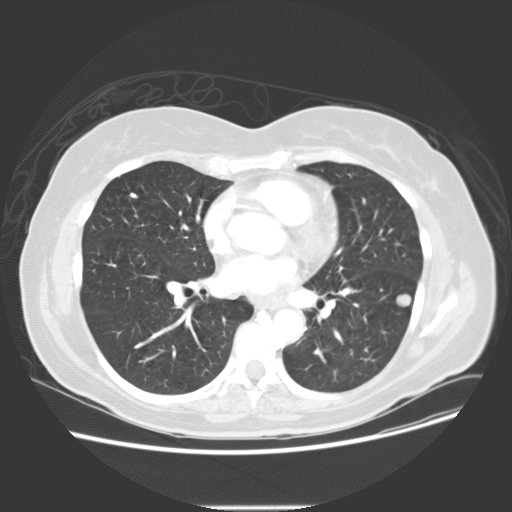
One axial slice (68 of 133, counting up from the lowest) of a chest CT acquired at 120 kVp with the STANDARD kernel; the image is 380 mm wide and the slice is 2.50 mm thick.
Pulmonary nodule, outlined by all four readers. Box on this slice left=395, top=293, right=413, bottom=308, the union of the readers' outlines on this slice; longest diameter on this slice 12.4–13.4 mm across the four outlines. Ratings across the readers, for the whole nodule: texture 5/5 (solid), all four readers agreeing; margin from 4/5 to 5/5 (circumscribed) across the four readers; sphericity from 4/5 to 5/5 (round) across the four readers; calcification absent, all four readers agreeing; internal structure soft tissue, all four readers agreeing; subtlety from 3/5 to 5/5 across the four readers; malignancy likelihood rated between 2 and 4 out of 5 by the four readers. Scale key (1–5): texture non-solid→solid, margin indistinct→circumscribed, sphericity linear→round, subtlety extremely subtle→obvious, malignancy likelihood highly unlikely→highly suspicious of cancer. Box edges are in pixels from the top-left corner of the image.